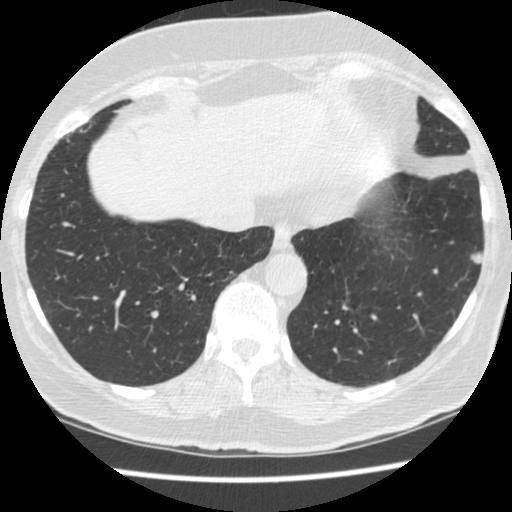
Axial chest CT slice 130 of 481 (counted from the lowest slice); tube voltage 120 kVp, convolution kernel STANDARD; slices 1.25 mm thick, image width 310 mm.
Pulmonary nodule, outlined by all four readers. Box on this slice left=469, top=251, right=484, bottom=265, the union of the readers' outlines on this slice; the four outlines give a longest diameter on this slice between 7.9 and 10.1 mm. The readers' ratings, as ranges where they differ, for the whole nodule: texture from 4/5 to 5/5 (solid) across the four readers; margin from 1/5 (indistinct) to 5/5 (circumscribed) across the four readers; sphericity from 3/5 (ovoid) to 5/5 (round) across the four readers; calcification absent from all four readers; internal structure soft tissue from all four readers; subtlety 4/5, all four readers agreeing; malignancy likelihood from 2/5 to 3/5 across the four readers. Scale key (1–5): texture non-solid→solid, margin indistinct→circumscribed, sphericity linear→round, subtlety extremely subtle→obvious, malignancy likelihood highly unlikely→highly suspicious of cancer. Box edges are in pixels from the top-left corner of the image.